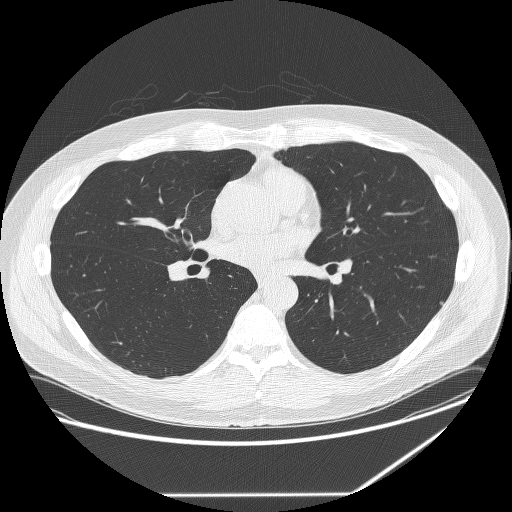
Slice 145/291 of a chest CT, counting up from the lowest; image width 420 mm, slice thickness 1.25 mm. Pulmonary nodule at left=440, top=302, right=444, bottom=306 (box = the union of the readers' outlines on this slice), outlined by two of the four readers; longest diameter on this slice 4.1 mm across the two outlines. The readers' ratings, as ranges where they differ, for the whole nodule: texture from 3/5 (part-solid) to 5/5 (solid) across the two readers; margin from 3/5 to 5/5 (circumscribed) across the two readers; sphericity from 3/5 (ovoid) to 4/5 across the two readers; calcification absent, both readers agreeing; internal structure soft tissue from both readers; subtlety rated between 1 and 4 out of 5 by the two readers; malignancy likelihood rated between 2 and 3 out of 5 by the two readers. Scale key (1–5): texture non-solid→solid, margin indistinct→circumscribed, sphericity linear→round, subtlety extremely subtle→obvious, malignancy likelihood highly unlikely→highly suspicious of cancer. Box edges are in pixels from the top-left corner of the image.
Scan settings: 120 kVp, BONE reconstruction kernel.